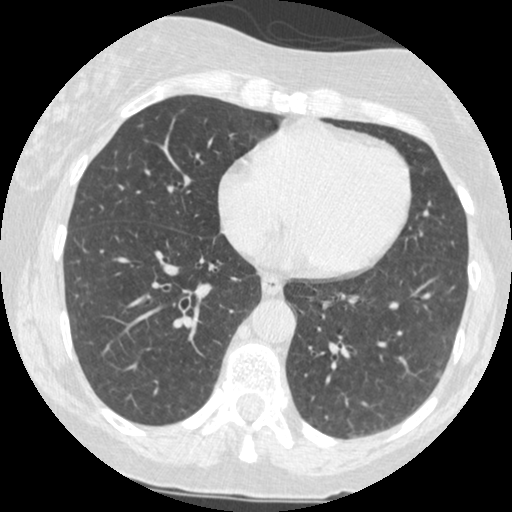
Axial chest CT slice 172 of 484 (counted from the lowest slice); tube voltage 120 kVp, convolution kernel STANDARD; slices 1.25 mm thick, image width 300 mm.
Pulmonary nodule at left=434, top=371, right=441, bottom=377 (box = the union of the readers' outlines on this slice), outlined by three of the four readers, two of them on this slice; the two outlines give a longest diameter on this slice of 5.4 mm. Ratings across the readers, for the whole nodule: texture 5/5 (solid), all three readers agreeing; margin from 4/5 to 5/5 (circumscribed) across the three readers; sphericity from 3/5 (ovoid) to 4/5 across the three readers; calcification absent, all three readers agreeing; internal structure soft tissue from all three readers; subtlety rated between 3 and 4 out of 5 by the three readers; malignancy likelihood rated between 1 and 3 out of 5 by the three readers. Scale key (1–5): texture non-solid→solid, margin indistinct→circumscribed, sphericity linear→round, subtlety extremely subtle→obvious, malignancy likelihood highly unlikely→highly suspicious of cancer. Box edges are in pixels from the top-left corner of the image.